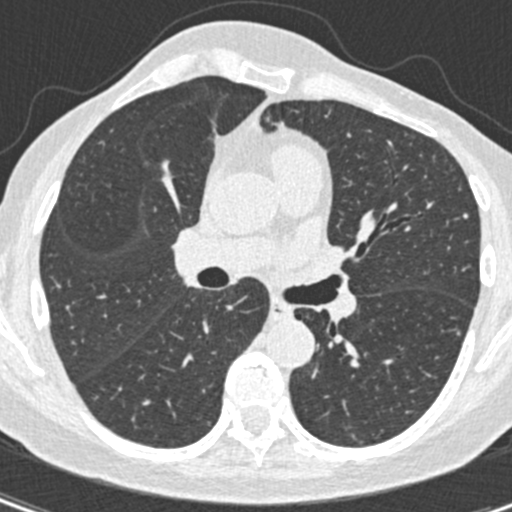
Axial chest CT slice 238 of 408 (counted from the lowest slice); tube voltage 120 kVp, convolution kernel B30f; slices 0.75 mm thick, image width 272 mm.
Pulmonary nodule, outlined by one of the four readers. Box on this slice left=463, top=213, right=468, bottom=219, that reader's outline on this slice; longest diameter on this slice 3.6 mm. That reader's ratings, for the whole nodule: texture 5/5 (solid); margin 5/5 (circumscribed); sphericity 5/5 (round); calcification absent; internal structure soft tissue; subtlety 5/5; malignancy likelihood 2/5. Scale key (1–5): texture non-solid→solid, margin indistinct→circumscribed, sphericity linear→round, subtlety extremely subtle→obvious, malignancy likelihood highly unlikely→highly suspicious of cancer. Box edges are in pixels from the top-left corner of the image.